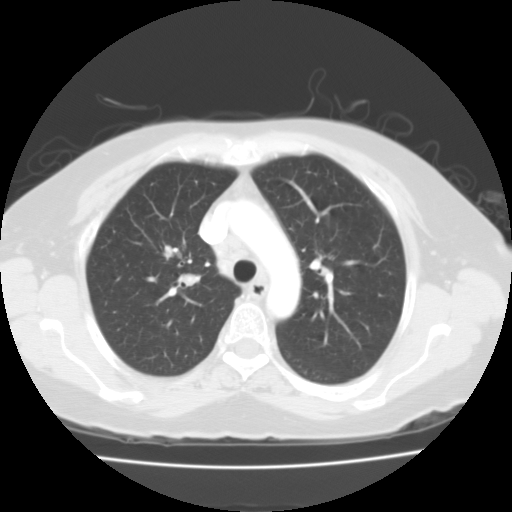
Axial chest CT slice 78 of 109 (counted from the lowest slice); tube voltage 135 kVp, convolution kernel FC01; slices 3.00 mm thick, image width 344 mm.
Two pulmonary nodules on this slice, listed from the image's left to its right. (1) Pulmonary nodule outlined by two of the four readers; box left=165, top=246, right=182, bottom=258 (the union of the readers' outlines on this slice); longest diameter on this slice 6.9 mm on average over the two outlines (4.5–9.3 mm). The readers' prevailing ratings and who disagreed, for the whole nodule: texture 5/5 (solid) from both readers; margin 3/5 from both readers; sphericity split among the readers: 4/5 (one), 5/5 (round) (one); calcification absent from both readers; internal structure soft tissue from both readers; subtlety split among the readers: 2/5 (one), 4/5 (one); malignancy likelihood 2/5 from both readers. (2) Pulmonary nodule, outlined by one of the four readers. Box on this slice left=181, top=273, right=199, bottom=287, that reader's outline on this slice; longest diameter on this slice 12.7 mm. That reader's ratings, for the whole nodule: texture 5/5 (solid); margin 4/5; sphericity 3/5 (ovoid); calcification absent; internal structure soft tissue; subtlety 5/5; malignancy likelihood 3/5. Scale key (1–5): texture non-solid→solid, margin indistinct→circumscribed, sphericity linear→round, subtlety extremely subtle→obvious, malignancy likelihood highly unlikely→highly suspicious of cancer. Box edges are in pixels from the top-left corner of the image.